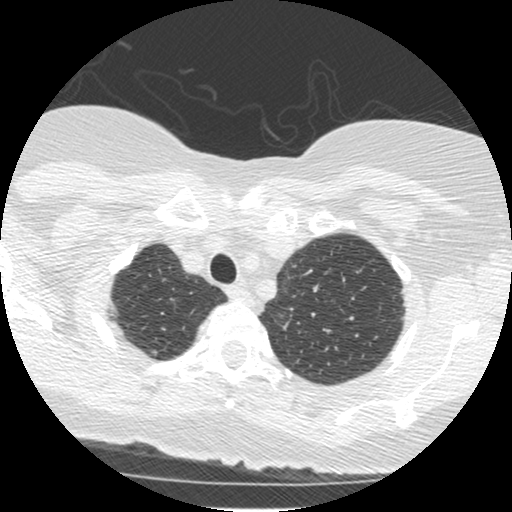
One axial slice (310 of 372, counting up from the lowest) of a chest CT acquired at 120 kVp with the STANDARD kernel; the image is 300 mm wide and the slice is 1.25 mm thick.
Pulmonary nodule outlined by one of the four readers; box left=400, top=317, right=404, bottom=320 (that reader's outline on this slice); longest diameter on this slice 2.6 mm. Ratings by that reader, for the whole nodule: texture 5/5 (solid); margin 4/5; sphericity 3/5 (ovoid); calcification absent; internal structure soft tissue; subtlety 5/5; malignancy likelihood 3/5. Scale key (1–5): texture non-solid→solid, margin indistinct→circumscribed, sphericity linear→round, subtlety extremely subtle→obvious, malignancy likelihood highly unlikely→highly suspicious of cancer. Box edges are in pixels from the top-left corner of the image.